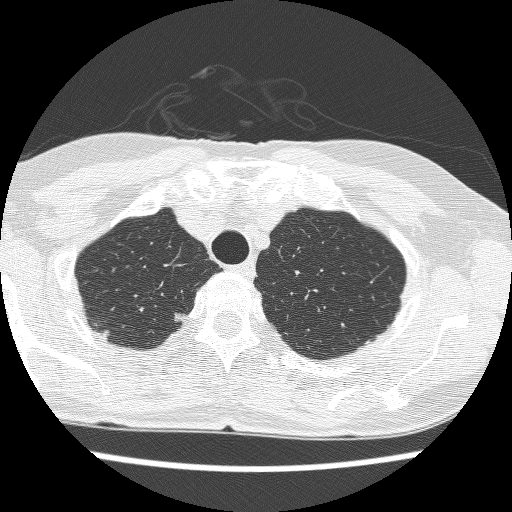
Axial chest CT slice 205 of 241 (counted from the lowest slice); tube voltage 120 kVp, convolution kernel BONE; slices 1.25 mm thick, image width 300 mm.
Pulmonary nodule at left=174, top=311, right=187, bottom=323 (box = the union of the readers' outlines on this slice), outlined by two of the four readers; the two outlines give a longest diameter on this slice between 7.5 and 9.2 mm. Ratings across the readers, for the whole nodule: texture from 4/5 to 5/5 (solid) across the two readers; margin from 4/5 to 5/5 (circumscribed) across the two readers; sphericity from 4/5 to 5/5 (round) across the two readers; calcification absent, both readers agreeing; internal structure soft tissue from both readers; subtlety rated between 4 and 5 out of 5 by the two readers; malignancy likelihood 4/5 from both readers. Scale key (1–5): texture non-solid→solid, margin indistinct→circumscribed, sphericity linear→round, subtlety extremely subtle→obvious, malignancy likelihood highly unlikely→highly suspicious of cancer. Box edges are in pixels from the top-left corner of the image.